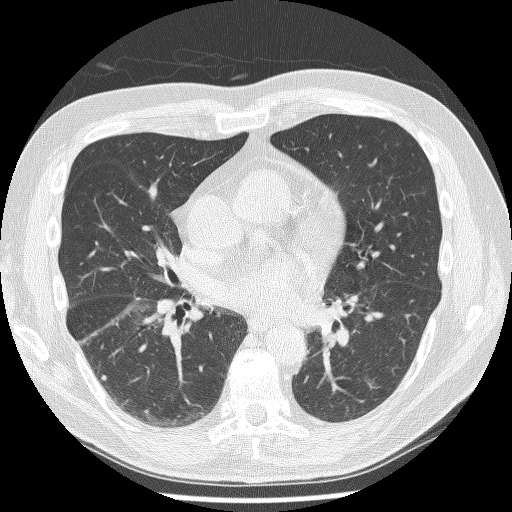
Axial chest CT slice 124 of 244 (counted from the lowest slice); tube voltage 120 kVp, convolution kernel BONE; slices 1.25 mm thick, image width 345 mm.
Pulmonary nodule, outlined by all four readers. Box on this slice left=100, top=373, right=107, bottom=381, the union of the readers' outlines on this slice; longest diameter on this slice 3.4–5.8 mm across the four outlines. Ratings across the readers, for the whole nodule: texture from 4/5 to 5/5 (solid) across the four readers; margin from 2/5 to 5/5 (circumscribed) across the four readers; sphericity from 3/5 (ovoid) to 5/5 (round) across the four readers; calcification absent from all four readers; internal structure soft tissue from all four readers; subtlety 3–4/5 (the readers disagree); malignancy likelihood rated between 2 and 4 out of 5 by the four readers. Scale key (1–5): texture non-solid→solid, margin indistinct→circumscribed, sphericity linear→round, subtlety extremely subtle→obvious, malignancy likelihood highly unlikely→highly suspicious of cancer. Box edges are in pixels from the top-left corner of the image.